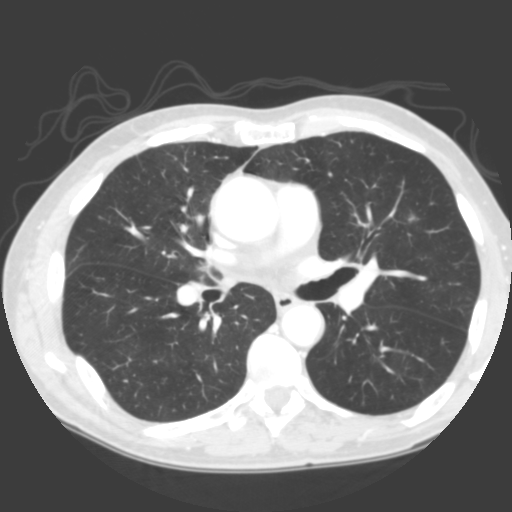
Slice 181/335 of a chest CT, counting up from the lowest; image width 319 mm, slice thickness 2.00 mm. Pulmonary nodule, outlined by three of the four readers. Box on this slice left=406, top=211, right=418, bottom=222, the union of the readers' outlines on this slice; longest diameter on this slice 6.3 mm on average over the three outlines (5.0–8.5 mm). The readers' prevailing ratings and who disagreed, for the whole nodule: texture 4/5 by two of three readers; the rest gave 5/5 (solid) (one); margin split among the readers: 2/5 (one), 3/5 (one), 4/5 (one); sphericity 3/5 (ovoid) by two of three readers; the rest gave 4/5 (one); calcification absent, all three readers agreeing; internal structure soft tissue from all three readers; subtlety 3/5 by two of three readers; the rest gave 5/5 (one); malignancy likelihood split among the readers: 2/5 (one), 3/5 (one), 4/5 (one). Scale key (1–5): texture non-solid→solid, margin indistinct→circumscribed, sphericity linear→round, subtlety extremely subtle→obvious, malignancy likelihood highly unlikely→highly suspicious of cancer. Box edges are in pixels from the top-left corner of the image.
Tube voltage 120 kVp; convolution kernel B.